One axial slice (73 of 126, counting up from the lowest) of a chest CT acquired at 135 kVp with the FC01 kernel; the image is 381 mm wide and the slice is 3.00 mm thick.
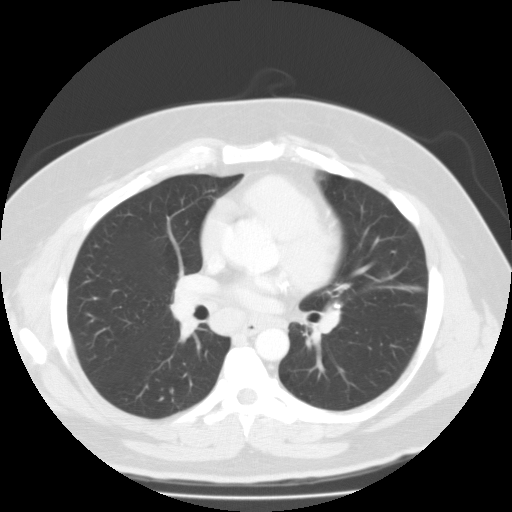
Pulmonary nodule, outlined by one of the four readers. Box on this slice left=170, top=388, right=173, bottom=394, that reader's outline on this slice; longest diameter on this slice 5.0 mm. That reader's ratings, for the whole nodule: texture 3/5 (part-solid); margin 2/5; sphericity 3/5 (ovoid); calcification absent; internal structure soft tissue; subtlety 3/5; malignancy likelihood 3/5. Scale key (1–5): texture non-solid→solid, margin indistinct→circumscribed, sphericity linear→round, subtlety extremely subtle→obvious, malignancy likelihood highly unlikely→highly suspicious of cancer. Box edges are in pixels from the top-left corner of the image.